Axial chest CT slice 17 of 95 (counted from the lowest slice); tube voltage 120 kVp, convolution kernel STANDARD; slices 2.50 mm thick, image width 440 mm.
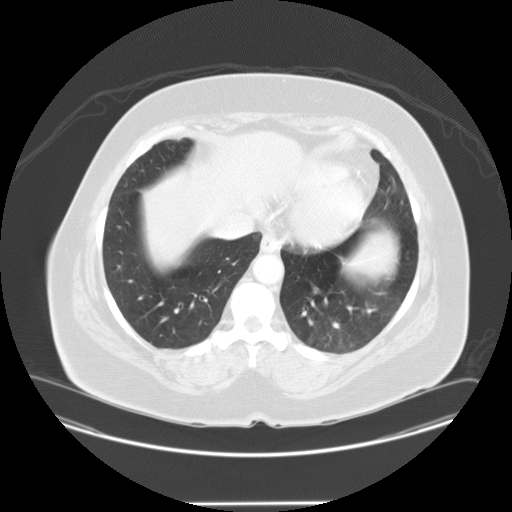
Pulmonary nodule outlined by all four readers, one of them on this slice; box left=310, top=338, right=314, bottom=343 (the one reader's outline on this slice); longest diameter on this slice 5.5 mm. Ratings, by the readers' most common answer with dissent counted, for the whole nodule: texture 5/5 (solid) by three of four readers; the rest gave 4/5 (one); margin 3/5 by two of four readers; the rest gave 4/5 (one), 5/5 (circumscribed) (one); sphericity 5/5 (round) by two of four readers; the rest gave 3/5 (ovoid) (one), 4/5 (one); calcification absent from all four readers; internal structure soft tissue, all four readers agreeing; subtlety 5/5 by two of four readers; the rest gave 3/5 (one), 4/5 (one); most readers (three of four) put malignancy likelihood at 4/5, others 2/5 (one). Scale key (1–5): texture non-solid→solid, margin indistinct→circumscribed, sphericity linear→round, subtlety extremely subtle→obvious, malignancy likelihood highly unlikely→highly suspicious of cancer. Box edges are in pixels from the top-left corner of the image.